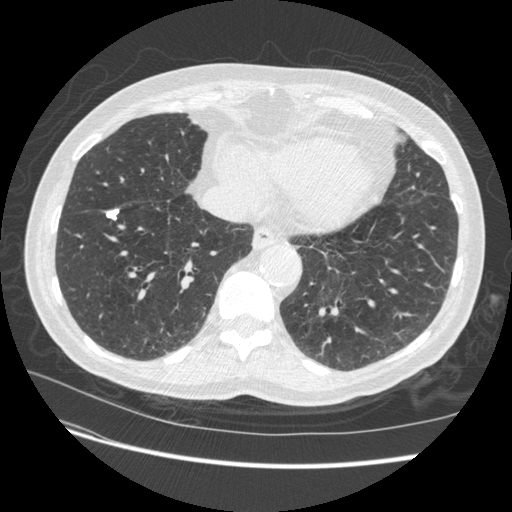
Chest CT, axial plane, 120 kVp, kernel STANDARD. Slice 137/509 from the bottom of the scan; thickness 1.25 mm; image width 360 mm.
Pulmonary nodule outlined by three of the four readers; box left=104, top=209, right=120, bottom=221 (the union of the readers' outlines on this slice); longest diameter on this slice 10.6 mm on average over the three outlines (9.2–11.6 mm). Ratings, by the readers' most common answer with dissent counted, for the whole nodule: texture 5/5 (solid) from all three readers; margin 5/5 (circumscribed) by two of three readers; the rest gave 4/5 (one); sphericity 3/5 (ovoid) by two of three readers; the rest gave 4/5 (one); calcification solid calcification, all three readers agreeing; internal structure soft tissue, all three readers agreeing; most readers (two of three) put subtlety at 5/5, others 4/5 (one); malignancy likelihood 1/5 from all three readers. Scale key (1–5): texture non-solid→solid, margin indistinct→circumscribed, sphericity linear→round, subtlety extremely subtle→obvious, malignancy likelihood highly unlikely→highly suspicious of cancer. Box edges are in pixels from the top-left corner of the image.